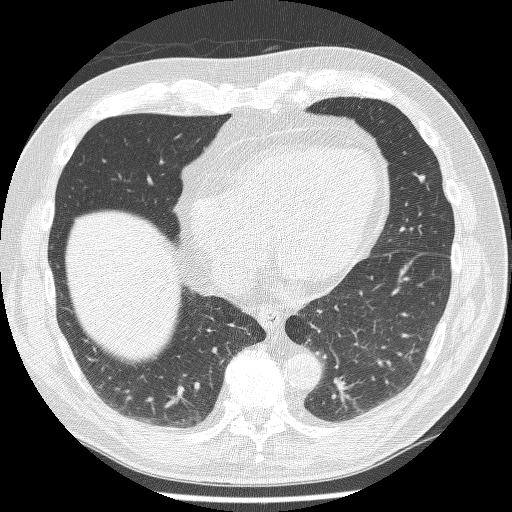
One axial slice (88 of 244, counting up from the lowest) of a chest CT acquired at 120 kVp with the BONE kernel; the image is 345 mm wide and the slice is 1.25 mm thick.
Pulmonary nodule outlined by all four readers; box left=415, top=174, right=425, bottom=183 (the union of the readers' outlines on this slice); longest diameter on this slice 6.1 mm on average over the four outlines (4.9–7.3 mm). Ratings, by the readers' most common answer with dissent counted, for the whole nodule: most readers (three of four) put texture at 5/5 (solid), others 4/5 (one); margin 5/5 (circumscribed) by two of four readers; the rest gave 2/5 (one), 4/5 (one); sphericity 3/5 (ovoid) by two of four readers; the rest gave 2/5 (one), 4/5 (one); calcification absent from all four readers; internal structure soft tissue from all four readers; subtlety 4/5 by two of four readers; the rest gave 3/5 (one), 5/5 (one); malignancy likelihood 3/5 by three of four readers; the rest gave 2/5 (one). Scale key (1–5): texture non-solid→solid, margin indistinct→circumscribed, sphericity linear→round, subtlety extremely subtle→obvious, malignancy likelihood highly unlikely→highly suspicious of cancer. Box edges are in pixels from the top-left corner of the image.